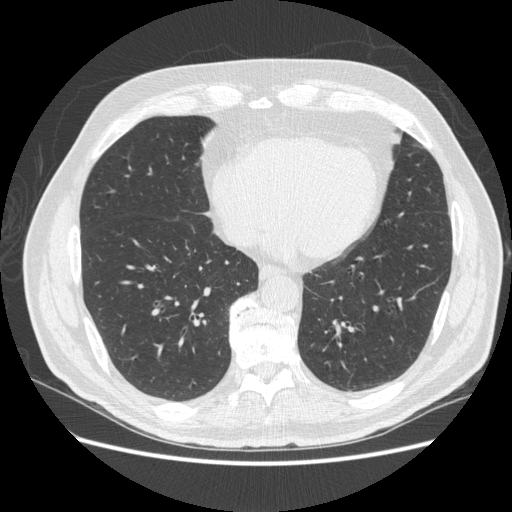
Chest CT, axial plane, 120 kVp, kernel STANDARD. Slice 182/503 from the bottom of the scan; thickness 1.25 mm; image width 380 mm.
No nodule of 3 mm or larger was outlined by any of the four readers on this slice.